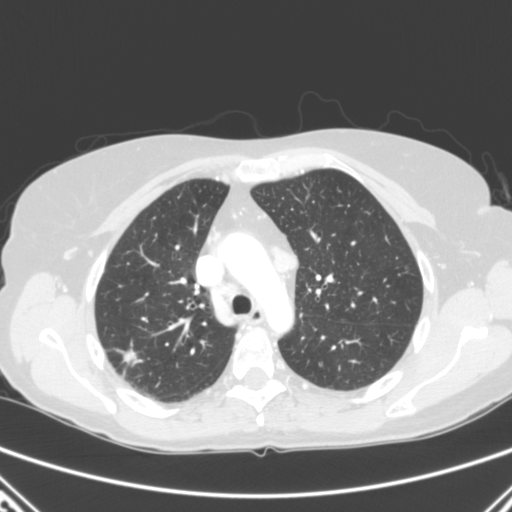
Slice 194/280 of a chest CT, counting up from the lowest; image width 346 mm, slice thickness 2.00 mm. Pulmonary nodule outlined three times (the source holds two more outlines, not used); box left=112, top=341, right=144, bottom=377 (the union of the readers' outlines on this slice); longest diameter on this slice 19.8 mm on average over the three outlines (15.8–24.8 mm). The readers' prevailing ratings and who disagreed, for the whole nodule: most readers (two of three) put texture at 5/5 (solid), others 4/5 (one); margin 3/5 by two of three readers; the rest gave 4/5 (one); sphericity split among the readers: 2/5 (one), 3/5 (ovoid) (one), 5/5 (round) (one); calcification absent, all three readers agreeing; internal structure soft tissue from all three readers; subtlety 5/5, all three readers agreeing; most readers (two of three) put malignancy likelihood at 5/5, others 4/5 (one). Scale key (1–5): texture non-solid→solid, margin indistinct→circumscribed, sphericity linear→round, subtlety extremely subtle→obvious, malignancy likelihood highly unlikely→highly suspicious of cancer. Box edges are in pixels from the top-left corner of the image.
Acquired at 120 kVp and reconstructed with the B kernel.